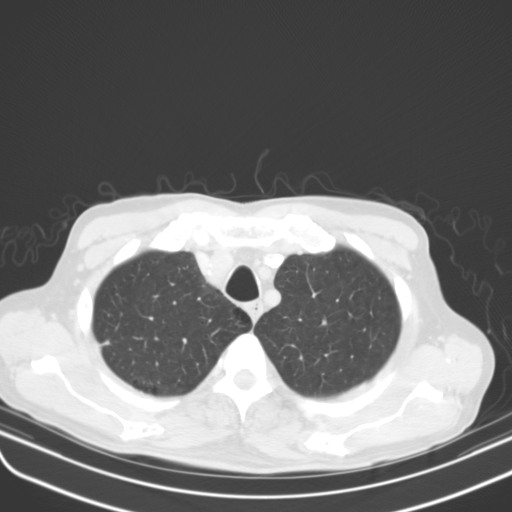
One axial slice (113 of 135, counting up from the lowest) of a chest CT acquired at 130 kVp with the B31s kernel; the image is 364 mm wide and the slice is 3.00 mm thick.
Pulmonary nodule at left=102, top=339, right=111, bottom=346 (box = that reader's outline on this slice), outlined by one of the four readers; longest diameter on this slice 7.7 mm. That reader's ratings, for the whole nodule: texture 5/5 (solid); margin 4/5; sphericity 3/5 (ovoid); calcification absent; internal structure soft tissue; subtlety 5/5; malignancy likelihood 3/5. Scale key (1–5): texture non-solid→solid, margin indistinct→circumscribed, sphericity linear→round, subtlety extremely subtle→obvious, malignancy likelihood highly unlikely→highly suspicious of cancer. Box edges are in pixels from the top-left corner of the image.